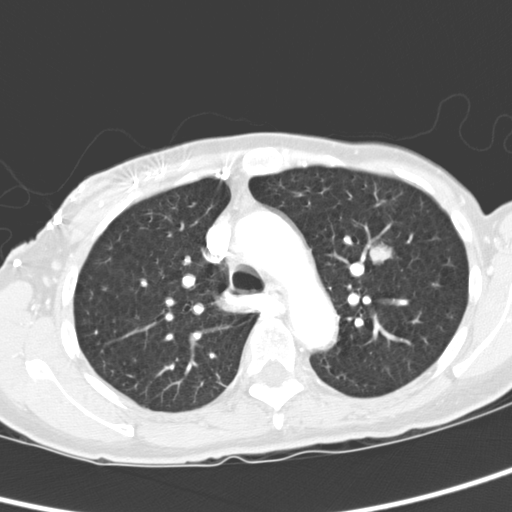
Axial slice 225 of 321 of a chest CT (slice 1 is the lowest), reconstructed with the D kernel at 120 kVp; 2.00 mm slice thickness and 285 mm image width.
Pulmonary nodule at left=368, top=241, right=396, bottom=266 (box = the union of the readers' outlines on this slice), outlined by all four readers; median longest diameter on this slice 14.8 mm (readers' outlines 12.6–15.6 mm). Ratings, median across the readers with their spread, for the whole nodule: texture 5/5 (solid), all four readers agreeing; margin 5/5 (circumscribed), all four readers agreeing; sphericity 4.5/5 at the median of four readers, spread 4/5 to 5/5 (round); calcification absent, all four readers agreeing; internal structure soft tissue, all four readers agreeing; subtlety 5/5 from all four readers; median malignancy likelihood 4/5 (readers ranged 2–5). Scale key (1–5): texture non-solid→solid, margin indistinct→circumscribed, sphericity linear→round, subtlety extremely subtle→obvious, malignancy likelihood highly unlikely→highly suspicious of cancer. Box edges are in pixels from the top-left corner of the image.